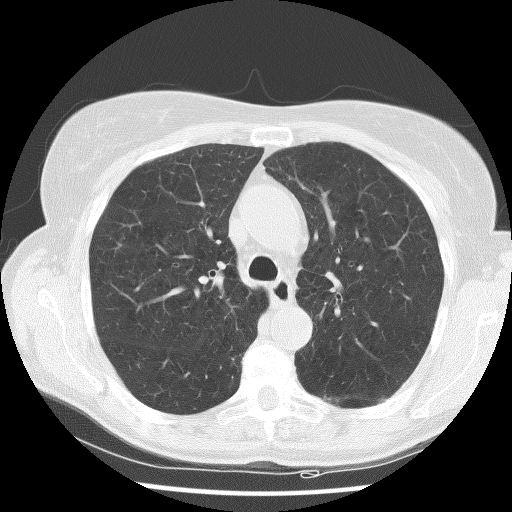
This is axial slice 85 of 122 (slice 1 is the lowest) of a chest CT; the image is 315 mm wide and the slice is 2.50 mm thick. None of the four readers outlined a nodule of 3 mm or more on this slice.
Scan settings: 140 kVp, BONE reconstruction kernel.